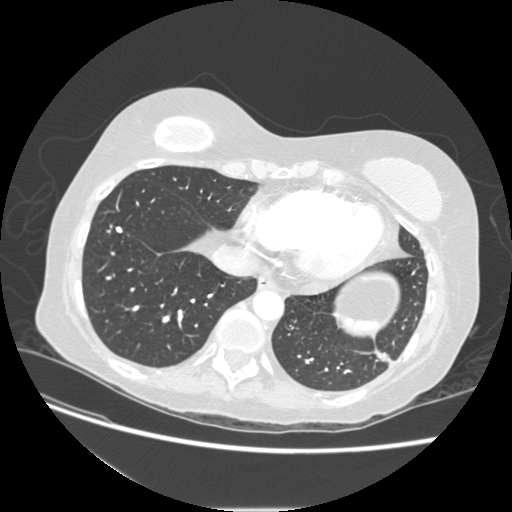
Chest CT, axial plane, 120 kVp, kernel STANDARD. Slice 66/232 from the bottom of the scan; thickness 1.25 mm; image width 360 mm.
Pulmonary nodule, outlined by all four readers. Box on this slice left=115, top=226, right=123, bottom=234, the union of the readers' outlines on this slice; longest diameter on this slice 5.4–7.0 mm across the four outlines. The readers' ratings, as ranges where they differ, for the whole nodule: texture 5/5 (solid) from all four readers; margin 5/5 (circumscribed) from all four readers; sphericity from 3/5 (ovoid) to 5/5 (round) across the four readers; calcification: solid calcification (three), absent (one); internal structure soft tissue, all four readers agreeing; subtlety from 3/5 to 5/5 across the four readers; malignancy likelihood rated between 1 and 2 out of 5 by the four readers. Scale key (1–5): texture non-solid→solid, margin indistinct→circumscribed, sphericity linear→round, subtlety extremely subtle→obvious, malignancy likelihood highly unlikely→highly suspicious of cancer. Box edges are in pixels from the top-left corner of the image.